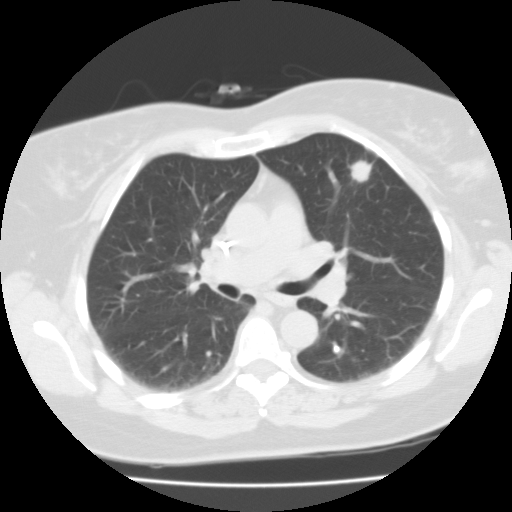
Chest CT, axial plane, 135 kVp, kernel FC01. Slice 48/87 from the bottom of the scan; thickness 3.00 mm; image width 333 mm.
Two pulmonary nodules are outlined on this slice; from the image's left to its right: (1) Pulmonary nodule at left=334, top=346, right=339, bottom=352 (box = that reader's outline on this slice), outlined by one of the four readers; longest diameter on this slice 4.4 mm. Ratings by that reader, for the whole nodule: texture 5/5 (solid); margin 5/5 (circumscribed); sphericity 5/5 (round); calcification central calcification; internal structure soft tissue; subtlety 4/5; malignancy likelihood 1/5. (2) Pulmonary nodule, outlined by all four readers. Box on this slice left=350, top=159, right=373, bottom=183, the union of the readers' outlines on this slice; longest diameter on this slice 14.4–16.8 mm across the four outlines. Ratings across the readers, for the whole nodule: texture from 4/5 to 5/5 (solid) across the four readers; margin from 2/5 to 4/5 across the four readers; sphericity from 3/5 (ovoid) to 5/5 (round) across the four readers; calcification absent, all four readers agreeing; internal structure soft tissue from all four readers; subtlety from 4/5 to 5/5 across the four readers; malignancy likelihood rated between 3 and 5 out of 5 by the four readers. Scale key (1–5): texture non-solid→solid, margin indistinct→circumscribed, sphericity linear→round, subtlety extremely subtle→obvious, malignancy likelihood highly unlikely→highly suspicious of cancer. Box edges are in pixels from the top-left corner of the image.